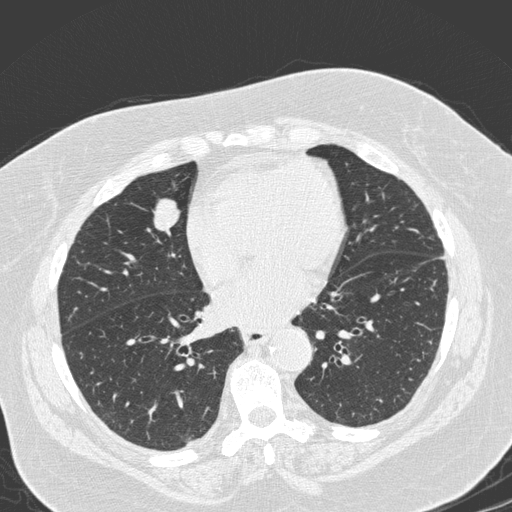
Axial chest CT slice 93 of 280 (counted from the lowest slice); tube voltage 120 kVp, convolution kernel D; slices 1.00 mm thick, image width 341 mm.
Two pulmonary nodules are outlined on this slice; from the image's left to its right: (1) Pulmonary nodule outlined by two of the four readers, one of them on this slice; box left=103, top=412, right=113, bottom=419 (the one reader's outline on this slice); longest diameter on this slice 7.0 mm. The readers' ratings, as ranges where they differ, for the whole nodule: texture 1/5 (non-solid) from both readers; margin 2/5 from both readers; sphericity from 3/5 (ovoid) to 5/5 (round) across the two readers; calcification absent, both readers agreeing; internal structure soft tissue from both readers; subtlety 1–4/5 (the readers disagree); malignancy likelihood 2–3/5 (the readers disagree). (2) Pulmonary nodule at left=153, top=198, right=180, bottom=235 (box = the union of the readers' outlines on this slice), outlined by all four readers; longest diameter on this slice 23.0 mm on average over the four outlines (21.3–24.3 mm). The readers' prevailing ratings and who disagreed, for the whole nodule: texture 5/5 (solid), all four readers agreeing; margin split among the readers: 4/5 (two), 5/5 (circumscribed) (two); sphericity 5/5 (round) by two of four readers; the rest gave 3/5 (ovoid) (one), 4/5 (one); calcification absent from all four readers; internal structure soft tissue from all four readers; subtlety 5/5, all four readers agreeing; malignancy likelihood 5/5 by two of four readers; the rest gave 2/5 (one), 4/5 (one). Scale key (1–5): texture non-solid→solid, margin indistinct→circumscribed, sphericity linear→round, subtlety extremely subtle→obvious, malignancy likelihood highly unlikely→highly suspicious of cancer. Box edges are in pixels from the top-left corner of the image.